Axial chest CT slice 73 of 130 (counted from the lowest slice); tube voltage 140 kVp, convolution kernel BONE; slices 2.50 mm thick, image width 305 mm.
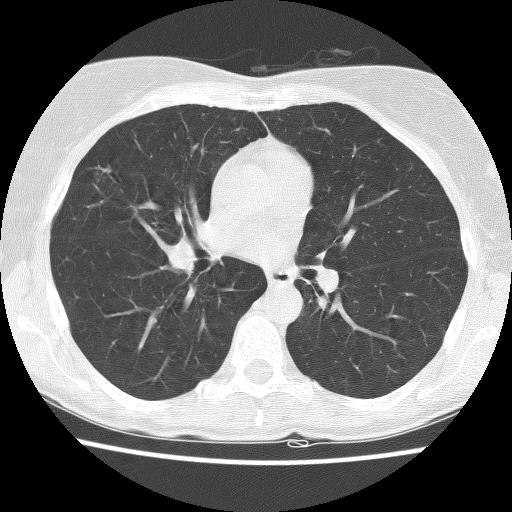
No nodule of 3 mm or larger was outlined by any of the four readers on this slice.